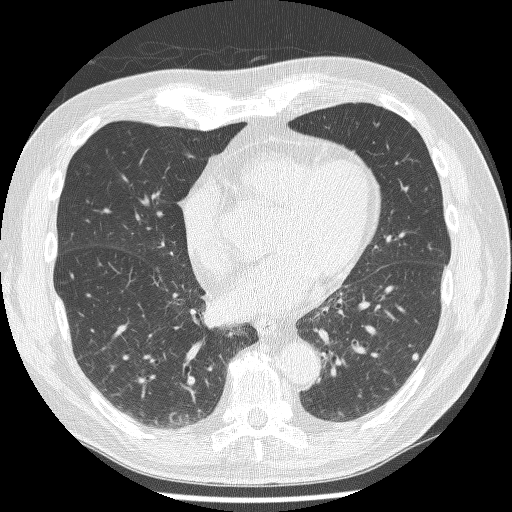
Axial slice 103 of 244 of a chest CT (slice 1 is the lowest), reconstructed with the BONE kernel at 120 kVp; 1.25 mm slice thickness and 345 mm image width.
Pulmonary nodule, outlined by all four readers. Box on this slice left=411, top=352, right=419, bottom=361, the union of the readers' outlines on this slice; longest diameter on this slice 5.8 mm on average over the four outlines (5.4–6.0 mm). Ratings, by the readers' most common answer with dissent counted, for the whole nodule: texture 5/5 (solid), all four readers agreeing; margin split among the readers: 4/5 (two), 5/5 (circumscribed) (two); most readers (three of four) put sphericity at 4/5, others 5/5 (round) (one); calcification absent from all four readers; internal structure soft tissue, all four readers agreeing; subtlety 4/5 by two of four readers; the rest gave 3/5 (one), 5/5 (one); malignancy likelihood 3/5 by two of four readers; the rest gave 2/5 (one), 4/5 (one). Scale key (1–5): texture non-solid→solid, margin indistinct→circumscribed, sphericity linear→round, subtlety extremely subtle→obvious, malignancy likelihood highly unlikely→highly suspicious of cancer. Box edges are in pixels from the top-left corner of the image.